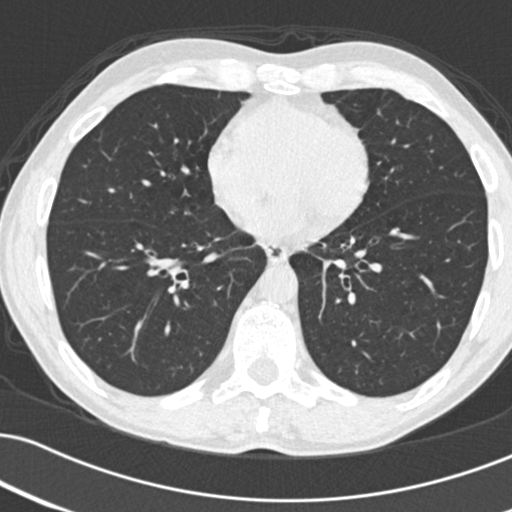
Axial slice 95 of 209 of a chest CT (slice 1 is the lowest), reconstructed with the B30f kernel at 120 kVp; 2.00 mm slice thickness and 320 mm image width.
None of the four readers outlined a nodule of 3 mm or more on this slice.